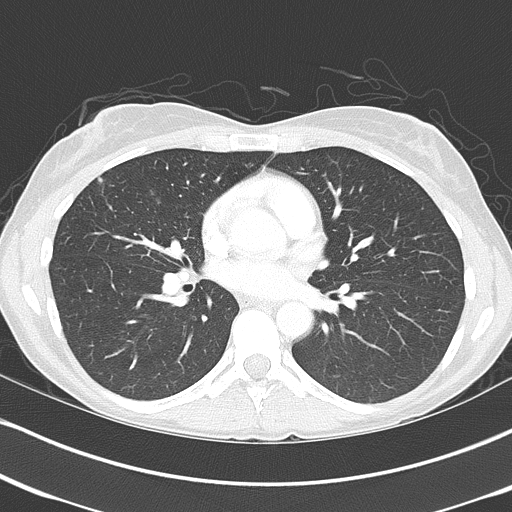
Slice 209/368 of a chest CT, counting up from the lowest; image width 319 mm, slice thickness 2.00 mm. Two pulmonary nodules are outlined on this slice; from the image's left to its right: (1) Pulmonary nodule, outlined by one of the four readers. Box on this slice left=98, top=177, right=103, bottom=183, that reader's outline on this slice; longest diameter on this slice 4.2 mm. Ratings by that reader, for the whole nodule: texture 4/5; margin 4/5; sphericity 4/5; calcification absent; internal structure soft tissue; subtlety 4/5; malignancy likelihood 3/5. (2) Pulmonary nodule at left=151, top=190, right=160, bottom=201 (box = the union of the readers' outlines on this slice), outlined by all four readers, two of them on this slice; median longest diameter on this slice 3.2 mm (readers' outlines 3.1–3.4 mm). Ratings, median across the readers with their spread, for the whole nodule: texture 5/5 (solid) at the median of four readers, spread 4/5 to 5/5 (solid); median margin 4.5/5 (readers ranged 3/5 to 5/5 (circumscribed)); sphericity 2.5/5 at the median of four readers, spread 2/5 to 3/5 (ovoid); calcification: absent (two), non-central calcification (one), solid calcification (one); internal structure soft tissue, all four readers agreeing; subtlety 5/5 from all four readers; median malignancy likelihood 3.5/5 (readers ranged 2–4). Scale key (1–5): texture non-solid→solid, margin indistinct→circumscribed, sphericity linear→round, subtlety extremely subtle→obvious, malignancy likelihood highly unlikely→highly suspicious of cancer. Box edges are in pixels from the top-left corner of the image.
Tube voltage 120 kVp; convolution kernel B70f.